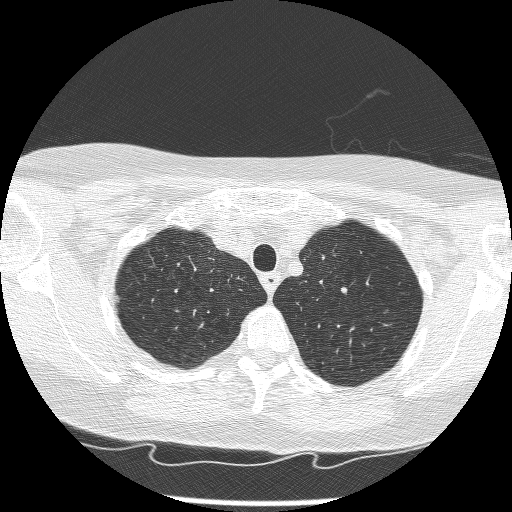
Chest CT, axial plane, 120 kVp, kernel BONE. Slice 177/209 from the bottom of the scan; thickness 1.25 mm; image width 316 mm.
Pulmonary nodule at left=126, top=267, right=131, bottom=273 (box = that reader's outline on this slice), outlined by one of the four readers; longest diameter on this slice 4.8 mm. That reader's ratings, for the whole nodule: texture 1/5 (non-solid); margin 1/5 (indistinct); sphericity 4/5; calcification absent; internal structure soft tissue; subtlety 1/5; malignancy likelihood 2/5. Scale key (1–5): texture non-solid→solid, margin indistinct→circumscribed, sphericity linear→round, subtlety extremely subtle→obvious, malignancy likelihood highly unlikely→highly suspicious of cancer. Box edges are in pixels from the top-left corner of the image.